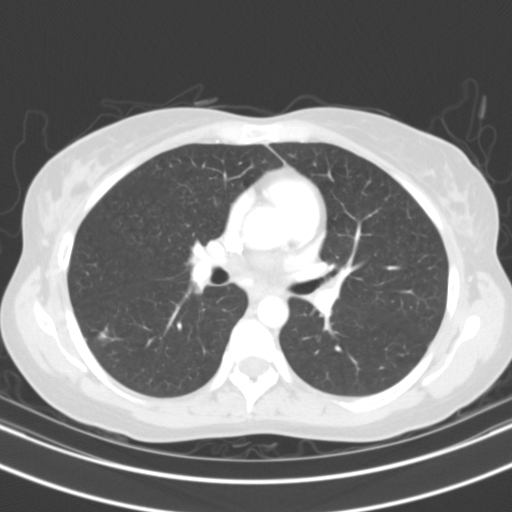
Axial chest CT slice 66 of 108 (counted from the lowest slice); 3.00 mm thick, image width 322 mm. Pulmonary nodule outlined by all four readers, two of them on this slice; box left=97, top=330, right=109, bottom=342 (the union of the readers' outlines on this slice); median longest diameter on this slice 6.9 mm (readers' outlines 6.6–7.2 mm). Median ratings and the readers' spread, for the whole nodule: median texture 5/5 (solid) (readers ranged 4/5 to 5/5 (solid)); median margin 4.5/5 (readers ranged 4/5 to 5/5 (circumscribed)); median sphericity 4/5 (readers ranged 3/5 (ovoid) to 5/5 (round)); calcification: solid calcification (three), absent (one); internal structure soft tissue from all four readers; subtlety 5/5 at the median of four readers, spread 4–5; malignancy likelihood 1/5 at the median of four readers, spread 1–3. Scale key (1–5): texture non-solid→solid, margin indistinct→circumscribed, sphericity linear→round, subtlety extremely subtle→obvious, malignancy likelihood highly unlikely→highly suspicious of cancer. Box edges are in pixels from the top-left corner of the image.
Scan settings: 130 kVp, B31s reconstruction kernel.